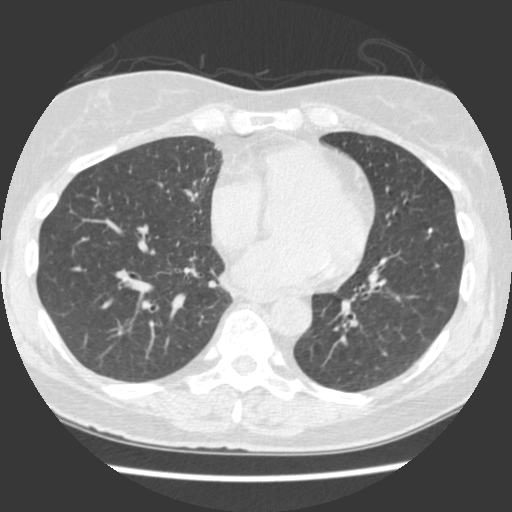
Axial chest CT slice 146 of 429 (counted from the lowest slice); tube voltage 120 kVp, convolution kernel STANDARD; slices 1.25 mm thick, image width 300 mm.
Pulmonary nodule outlined by all four readers; box left=426, top=227, right=433, bottom=235 (the union of the readers' outlines on this slice); median longest diameter on this slice 3.0 mm (readers' outlines 2.1–5.0 mm). Median ratings and the readers' spread, for the whole nodule: texture 5/5 (solid), all four readers agreeing; margin 5/5 (circumscribed) from all four readers; median sphericity 4.5/5 (readers ranged 3/5 (ovoid) to 5/5 (round)); calcification solid calcification, all four readers agreeing; internal structure soft tissue, all four readers agreeing; median subtlety 4.5/5 (readers ranged 4–5); malignancy likelihood 1/5 from all four readers. Scale key (1–5): texture non-solid→solid, margin indistinct→circumscribed, sphericity linear→round, subtlety extremely subtle→obvious, malignancy likelihood highly unlikely→highly suspicious of cancer. Box edges are in pixels from the top-left corner of the image.